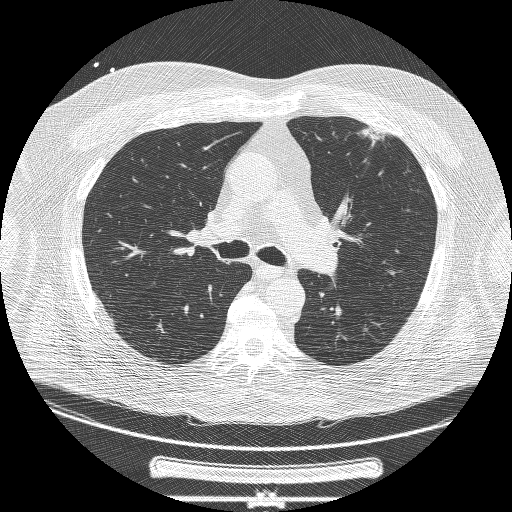
This is axial slice 143 of 239 (slice 1 is the lowest) of a chest CT; the image is 407 mm wide and the slice is 1.25 mm thick. Pulmonary nodule outlined by two of the four readers; box left=357, top=127, right=388, bottom=146 (the union of the readers' outlines on this slice); longest diameter on this slice 23.6 mm on average over the two outlines (22.3–24.8 mm). Ratings, by the readers' most common answer with dissent counted, for the whole nodule: texture split among the readers: 3/5 (part-solid) (one), 5/5 (solid) (one); margin split among the readers: 1/5 (indistinct) (one), 3/5 (one); sphericity split among the readers: 1/5 (linear) (one), 3/5 (ovoid) (one); calcification absent from both readers; internal structure soft tissue from both readers; subtlety 5/5, both readers agreeing; malignancy likelihood 5/5, both readers agreeing. Scale key (1–5): texture non-solid→solid, margin indistinct→circumscribed, sphericity linear→round, subtlety extremely subtle→obvious, malignancy likelihood highly unlikely→highly suspicious of cancer. Box edges are in pixels from the top-left corner of the image.
Acquired at 120 kVp and reconstructed with the BONE kernel.